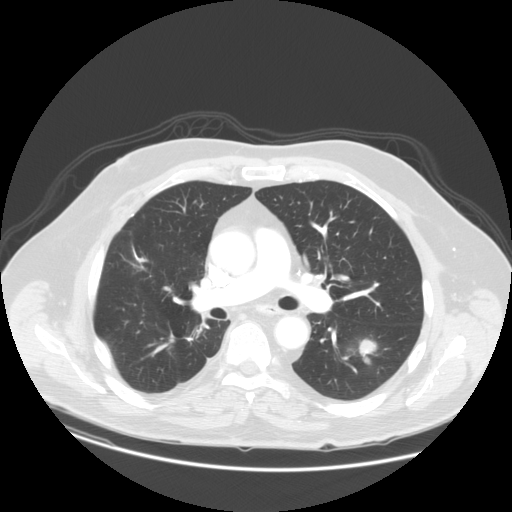
Axial chest CT slice 74 of 140 (counted from the lowest slice); tube voltage 120 kVp, convolution kernel STANDARD; slices 2.50 mm thick, image width 420 mm.
Pulmonary nodule, outlined by all four readers. Box on this slice left=345, top=335, right=380, bottom=365, the union of the readers' outlines on this slice; the four outlines give a longest diameter on this slice between 20.9 and 29.1 mm. The readers' ratings, as ranges where they differ, for the whole nodule: texture from 3/5 (part-solid) to 5/5 (solid) across the four readers; margin from 3/5 to 4/5 across the four readers; sphericity from 3/5 (ovoid) to 5/5 (round) across the four readers; calcification absent from all four readers; internal structure soft tissue, all four readers agreeing; subtlety 5/5, all four readers agreeing; malignancy likelihood rated between 3 and 5 out of 5 by the four readers. Scale key (1–5): texture non-solid→solid, margin indistinct→circumscribed, sphericity linear→round, subtlety extremely subtle→obvious, malignancy likelihood highly unlikely→highly suspicious of cancer. Box edges are in pixels from the top-left corner of the image.